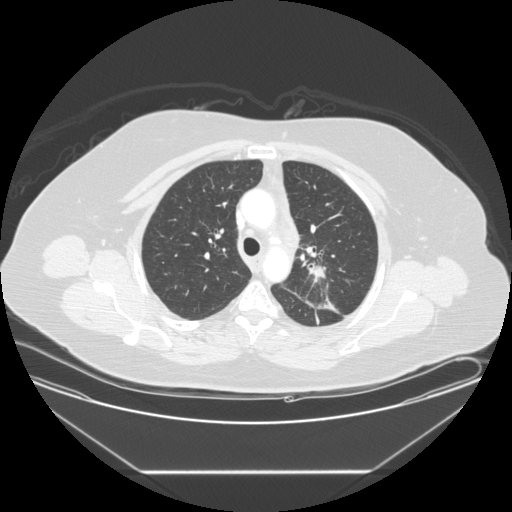
Axial slice 166 of 225 of a chest CT (slice 1 is the lowest), reconstructed with the STANDARD kernel at 120 kVp; 1.25 mm slice thickness and 424 mm image width.
Pulmonary nodule at left=310, top=264, right=325, bottom=282 (box = that reader's outline on this slice), outlined by one of the four readers; longest diameter on this slice 15.1 mm. That reader's ratings, for the whole nodule: texture 5/5 (solid); margin 2/5; sphericity 3/5 (ovoid); calcification absent; internal structure soft tissue; subtlety 5/5; malignancy likelihood 5/5. Scale key (1–5): texture non-solid→solid, margin indistinct→circumscribed, sphericity linear→round, subtlety extremely subtle→obvious, malignancy likelihood highly unlikely→highly suspicious of cancer. Box edges are in pixels from the top-left corner of the image.